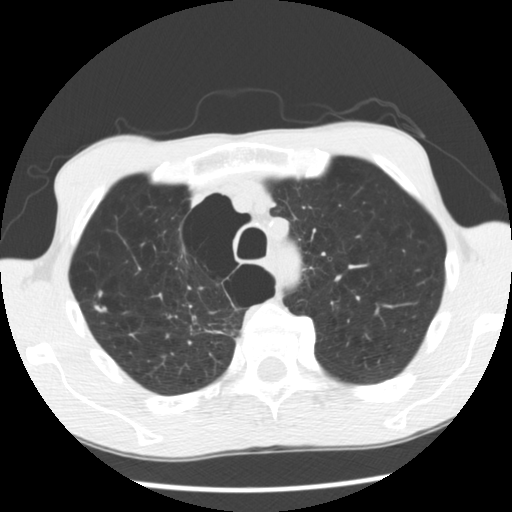
Axial slice 229 of 292 of a chest CT (slice 1 is the lowest), reconstructed with the STANDARD kernel at 120 kVp; 2.50 mm slice thickness and 330 mm image width.
Two pulmonary nodules on this slice, listed from the image's left to its right. (1) Pulmonary nodule outlined by one of the four readers; box left=97, top=290, right=103, bottom=298 (that reader's outline on this slice); longest diameter on this slice 5.5 mm. That reader's ratings, for the whole nodule: texture 5/5 (solid); margin 4/5; sphericity 4/5; calcification absent; internal structure soft tissue; subtlety 2/5; malignancy likelihood 2/5. (2) Pulmonary nodule at left=94, top=305, right=106, bottom=312 (box = the union of the readers' outlines on this slice), outlined by two of the four readers; the two outlines give a longest diameter on this slice between 7.8 and 8.4 mm. The readers' ratings, as ranges where they differ, for the whole nodule: texture 4/5 from both readers; margin 4/5, both readers agreeing; sphericity from 2/5 to 4/5 across the two readers; calcification absent, both readers agreeing; internal structure soft tissue, both readers agreeing; subtlety 3/5 from both readers; malignancy likelihood from 2/5 to 3/5 across the two readers. Scale key (1–5): texture non-solid→solid, margin indistinct→circumscribed, sphericity linear→round, subtlety extremely subtle→obvious, malignancy likelihood highly unlikely→highly suspicious of cancer. Box edges are in pixels from the top-left corner of the image.